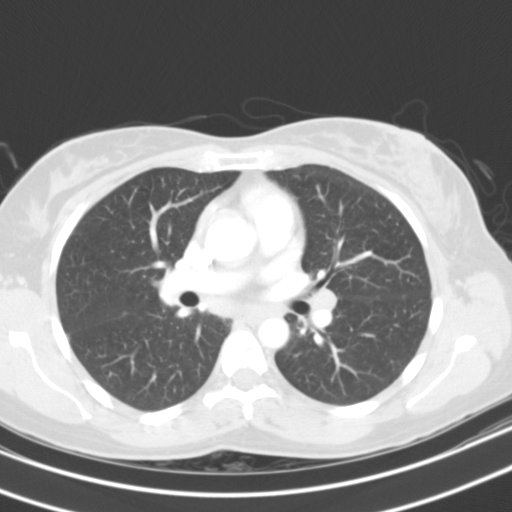
Chest CT, axial plane, 130 kVp, kernel B31s. Slice 52/92 from the bottom of the scan; thickness 3.00 mm; image width 319 mm.
Pulmonary nodule outlined by one of the four readers; box left=401, top=295, right=406, bottom=298 (that reader's outline on this slice); longest diameter on this slice 3.6 mm. That reader's ratings, for the whole nodule: texture 1/5 (non-solid); margin 4/5; sphericity 4/5; calcification absent; internal structure soft tissue; subtlety 2/5; malignancy likelihood 3/5. Scale key (1–5): texture non-solid→solid, margin indistinct→circumscribed, sphericity linear→round, subtlety extremely subtle→obvious, malignancy likelihood highly unlikely→highly suspicious of cancer. Box edges are in pixels from the top-left corner of the image.